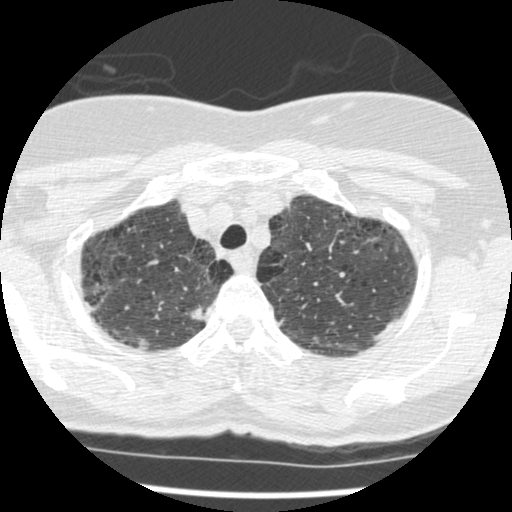
Slice 402/465 of a chest CT, counting up from the lowest; image width 300 mm, slice thickness 1.25 mm. Pulmonary nodule at left=312, top=337, right=318, bottom=343 (box = the one reader's outline on this slice), outlined by two of the four readers, one of them on this slice; longest diameter on this slice 4.6 mm. Ratings, by the readers' most common answer with dissent counted, for the whole nodule: texture split among the readers: 2/5 (one), 5/5 (solid) (one); margin split among the readers: 2/5 (one), 5/5 (circumscribed) (one); sphericity split among the readers: 2/5 (one), 3/5 (ovoid) (one); calcification absent, both readers agreeing; internal structure soft tissue, both readers agreeing; subtlety split among the readers: 1/5 (one), 4/5 (one); malignancy likelihood split among the readers: 1/5 (one), 3/5 (one). Scale key (1–5): texture non-solid→solid, margin indistinct→circumscribed, sphericity linear→round, subtlety extremely subtle→obvious, malignancy likelihood highly unlikely→highly suspicious of cancer. Box edges are in pixels from the top-left corner of the image.
Acquired at 120 kVp and reconstructed with the STANDARD kernel.